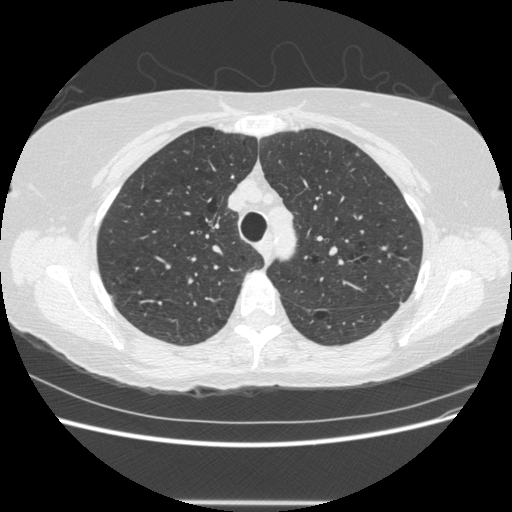
Slice 403/513 of a chest CT, counting up from the lowest; image width 360 mm, slice thickness 1.25 mm. Pulmonary nodule, outlined by two of the four readers. Box on this slice left=230, top=175, right=234, bottom=179, the union of the readers' outlines on this slice; longest diameter on this slice 3.2 mm on average over the two outlines (2.9–3.5 mm). Ratings, by the readers' most common answer with dissent counted, for the whole nodule: texture 5/5 (solid) from both readers; margin 5/5 (circumscribed), both readers agreeing; sphericity 5/5 (round) from both readers; calcification split among the readers: solid calcification (one), absent (one); internal structure soft tissue from both readers; subtlety 3/5, both readers agreeing; malignancy likelihood split among the readers: 1/5 (one), 2/5 (one). Scale key (1–5): texture non-solid→solid, margin indistinct→circumscribed, sphericity linear→round, subtlety extremely subtle→obvious, malignancy likelihood highly unlikely→highly suspicious of cancer. Box edges are in pixels from the top-left corner of the image.
Tube voltage 120 kVp; convolution kernel STANDARD.